One axial slice (127 of 252, counting up from the lowest) of a chest CT acquired at 120 kVp with the STANDARD kernel; the image is 400 mm wide and the slice is 1.25 mm thick.
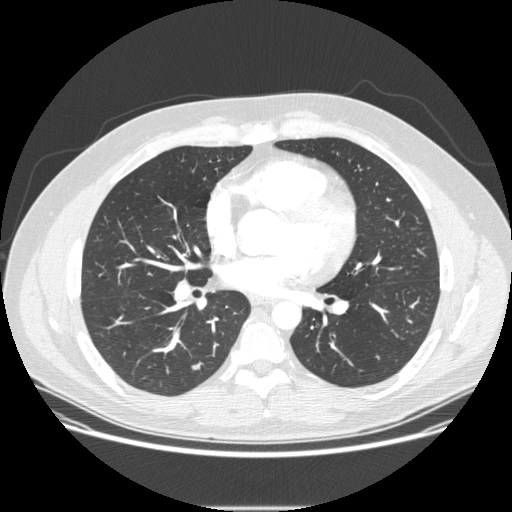
Pulmonary nodule, outlined by three of the four readers. Box on this slice left=191, top=365, right=200, bottom=370, the union of the readers' outlines on this slice; longest diameter on this slice 7.5 mm on average over the three outlines (7.4–7.7 mm). The readers' prevailing ratings and who disagreed, for the whole nodule: texture 5/5 (solid) from all three readers; margin 5/5 (circumscribed), all three readers agreeing; most readers (two of three) put sphericity at 2/5, others 3/5 (ovoid) (one); calcification absent from all three readers; internal structure soft tissue from all three readers; subtlety 3/5 by two of three readers; the rest gave 2/5 (one); most readers (two of three) put malignancy likelihood at 2/5, others 3/5 (one). Scale key (1–5): texture non-solid→solid, margin indistinct→circumscribed, sphericity linear→round, subtlety extremely subtle→obvious, malignancy likelihood highly unlikely→highly suspicious of cancer. Box edges are in pixels from the top-left corner of the image.